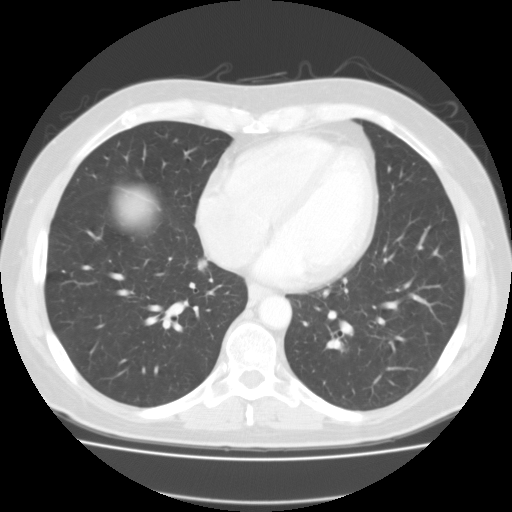
One axial slice (59 of 127, counting up from the lowest) of a chest CT acquired at 135 kVp with the FC01 kernel; the image is 384 mm wide and the slice is 3.00 mm thick.
Pulmonary nodule outlined by three of the four readers; box left=196, top=256, right=213, bottom=283 (the union of the readers' outlines on this slice); median longest diameter on this slice 10.2 mm (readers' outlines 10.1–23.9 mm). Ratings, median across the readers with their spread, for the whole nodule: median texture 4/5 (readers ranged 4/5 to 5/5 (solid)); median margin 3/5 (readers ranged 1/5 (indistinct) to 3/5); sphericity 4/5, all three readers agreeing; calcification absent, all three readers agreeing; internal structure soft tissue from all three readers; median subtlety 3/5 (readers ranged 3–4); malignancy likelihood 4/5 at the median of three readers, spread 3–4. Scale key (1–5): texture non-solid→solid, margin indistinct→circumscribed, sphericity linear→round, subtlety extremely subtle→obvious, malignancy likelihood highly unlikely→highly suspicious of cancer. Box edges are in pixels from the top-left corner of the image.